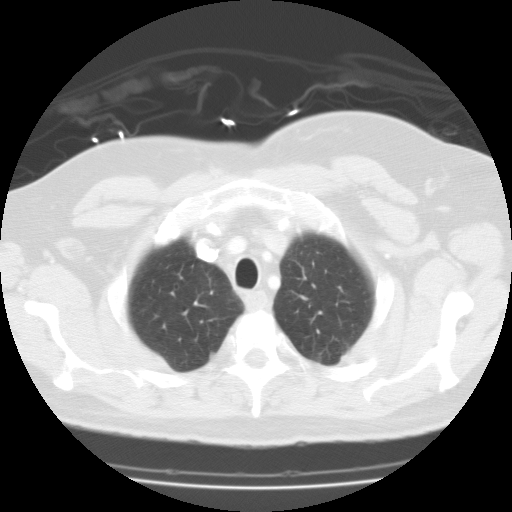
Axial slice 95 of 115 of a chest CT (slice 1 is the lowest), reconstructed with the FC01 kernel at 135 kVp; 3.00 mm slice thickness and 373 mm image width.
Pulmonary nodule at left=209, top=352, right=214, bottom=358 (box = that reader's outline on this slice), outlined by one of the four readers; longest diameter on this slice 5.2 mm. Ratings by that reader, for the whole nodule: texture 5/5 (solid); margin 5/5 (circumscribed); sphericity 3/5 (ovoid); calcification solid calcification; internal structure soft tissue; subtlety 5/5; malignancy likelihood 2/5. Scale key (1–5): texture non-solid→solid, margin indistinct→circumscribed, sphericity linear→round, subtlety extremely subtle→obvious, malignancy likelihood highly unlikely→highly suspicious of cancer. Box edges are in pixels from the top-left corner of the image.